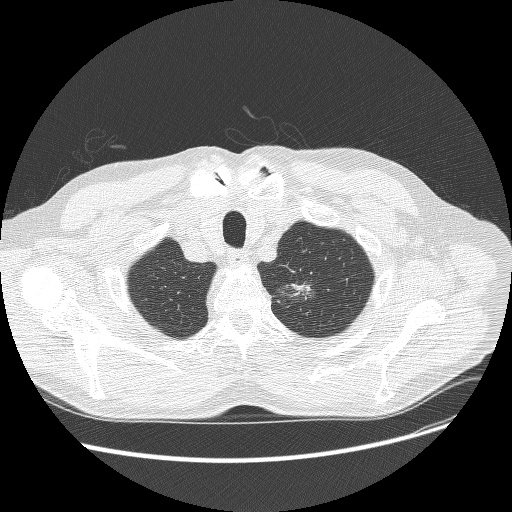
Axial chest CT slice 241 of 268 (counted from the lowest slice); tube voltage 120 kVp, convolution kernel BONE; slices 1.25 mm thick, image width 380 mm.
Pulmonary nodule outlined by three of the four readers; box left=275, top=277, right=317, bottom=304 (the union of the readers' outlines on this slice); median longest diameter on this slice 29.4 mm (readers' outlines 27.6–31.0 mm). Median ratings and the readers' spread, for the whole nodule: texture 3/5 (part-solid), all three readers agreeing; margin 1/5 (indistinct) from all three readers; median sphericity 3/5 (ovoid) (readers ranged 3/5 (ovoid) to 4/5); calcification absent from all three readers; internal structure soft tissue from all three readers; median subtlety 5/5 (readers ranged 4–5); malignancy likelihood 4/5 at the median of three readers, spread 4–5. Scale key (1–5): texture non-solid→solid, margin indistinct→circumscribed, sphericity linear→round, subtlety extremely subtle→obvious, malignancy likelihood highly unlikely→highly suspicious of cancer. Box edges are in pixels from the top-left corner of the image.